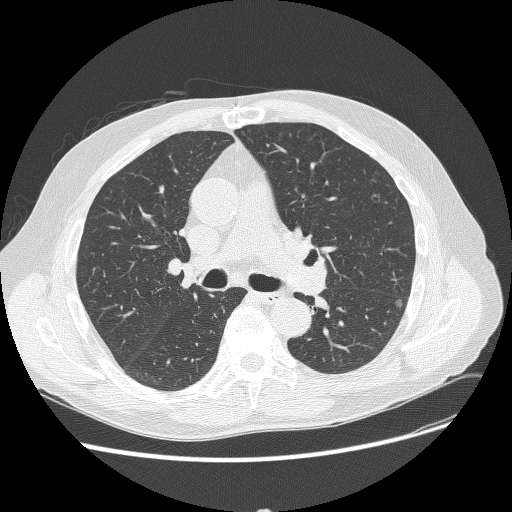
Axial chest CT slice 167 of 268 (counted from the lowest slice); tube voltage 120 kVp, convolution kernel BONE; slices 1.25 mm thick, image width 380 mm.
Pulmonary nodule, outlined by all four readers. Box on this slice left=393, top=298, right=403, bottom=310, the union of the readers' outlines on this slice; median longest diameter on this slice 7.7 mm (readers' outlines 7.3–9.1 mm). Ratings, median across the readers with their spread, for the whole nodule: median texture 1/5 (non-solid) (readers ranged 1/5 (non-solid) to 3/5 (part-solid)); margin 3.5/5 at the median of four readers, spread 1/5 (indistinct) to 5/5 (circumscribed); sphericity 4/5 at the median of four readers, spread 3/5 (ovoid) to 4/5; calcification absent, all four readers agreeing; internal structure soft tissue, all four readers agreeing; subtlety 3/5 at the median of four readers, spread 3–4; malignancy likelihood 3/5 at the median of four readers, spread 3–4. Scale key (1–5): texture non-solid→solid, margin indistinct→circumscribed, sphericity linear→round, subtlety extremely subtle→obvious, malignancy likelihood highly unlikely→highly suspicious of cancer. Box edges are in pixels from the top-left corner of the image.